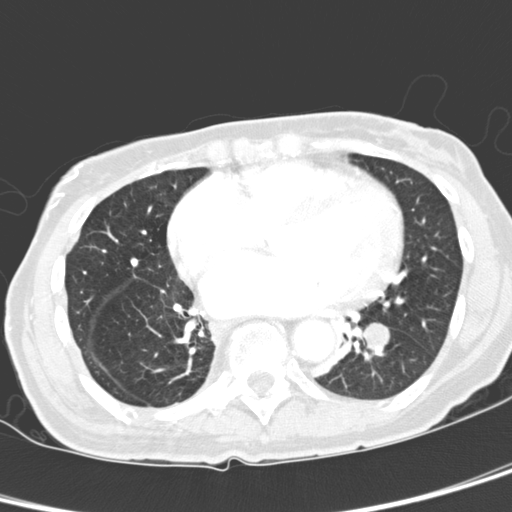
Axial chest CT slice 146 of 321 (counted from the lowest slice); 2.00 mm thick, image width 285 mm. Pulmonary nodule outlined by all four readers; box left=362, top=322, right=390, bottom=355 (the union of the readers' outlines on this slice); longest diameter on this slice 17.1 mm on average over the four outlines (15.9–18.5 mm). The readers' prevailing ratings and who disagreed, for the whole nodule: texture split among the readers: 4/5 (two), 5/5 (solid) (two); margin 5/5 (circumscribed) by two of four readers; the rest gave 3/5 (one), 4/5 (one); most readers (three of four) put sphericity at 5/5 (round), others 4/5 (one); calcification absent from all four readers; internal structure soft tissue from all four readers; most readers (three of four) put subtlety at 5/5, others 4/5 (one); malignancy likelihood 5/5 by two of four readers; the rest gave 2/5 (one), 3/5 (one). Scale key (1–5): texture non-solid→solid, margin indistinct→circumscribed, sphericity linear→round, subtlety extremely subtle→obvious, malignancy likelihood highly unlikely→highly suspicious of cancer. Box edges are in pixels from the top-left corner of the image.
Acquired at 120 kVp and reconstructed with the D kernel.